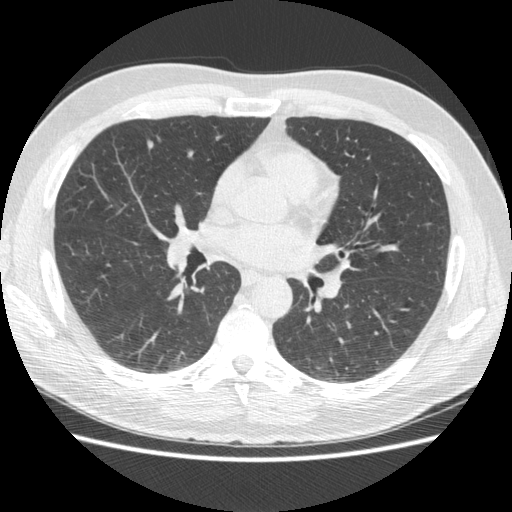
Axial slice 263 of 477 of a chest CT (slice 1 is the lowest), reconstructed with the STANDARD kernel at 120 kVp; 1.25 mm slice thickness and 360 mm image width.
Pulmonary nodule at left=147, top=138, right=154, bottom=151 (box = the union of the readers' outlines on this slice), outlined by three of the four readers; median longest diameter on this slice 7.2 mm (readers' outlines 6.9–9.4 mm). Median ratings and the readers' spread, for the whole nodule: texture 5/5 (solid) from all three readers; median margin 4/5 (readers ranged 4/5 to 5/5 (circumscribed)); median sphericity 4/5 (readers ranged 2/5 to 5/5 (round)); calcification absent from all three readers; internal structure soft tissue from all three readers; median subtlety 4/5 (readers ranged 3–5); malignancy likelihood 3/5 at the median of three readers, spread 2–3. Scale key (1–5): texture non-solid→solid, margin indistinct→circumscribed, sphericity linear→round, subtlety extremely subtle→obvious, malignancy likelihood highly unlikely→highly suspicious of cancer. Box edges are in pixels from the top-left corner of the image.